Chest CT, axial plane, 120 kVp, kernel STANDARD. Slice 155/436 from the bottom of the scan; thickness 1.25 mm; image width 360 mm.
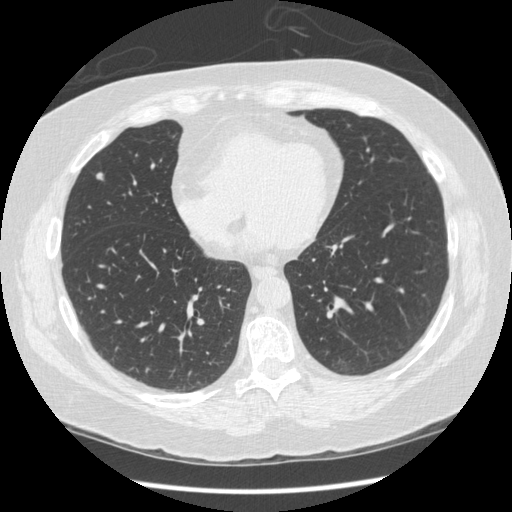
Pulmonary nodule outlined by all four readers; box left=95, top=171, right=105, bottom=182 (the union of the readers' outlines on this slice); median longest diameter on this slice 7.6 mm (readers' outlines 6.0–9.0 mm). Ratings, median across the readers with their spread, for the whole nodule: texture 5/5 (solid) from all four readers; median margin 4/5 (readers ranged 4/5 to 5/5 (circumscribed)); median sphericity 4.5/5 (readers ranged 3/5 (ovoid) to 5/5 (round)); calcification absent, all four readers agreeing; internal structure soft tissue, all four readers agreeing; median subtlety 4/5 (readers ranged 3–5); malignancy likelihood 3/5 at the median of four readers, spread 2–4. Scale key (1–5): texture non-solid→solid, margin indistinct→circumscribed, sphericity linear→round, subtlety extremely subtle→obvious, malignancy likelihood highly unlikely→highly suspicious of cancer. Box edges are in pixels from the top-left corner of the image.